One axial slice (96 of 195, counting up from the lowest) of a chest CT acquired at 120 kVp with the BONE kernel; the image is 330 mm wide and the slice is 1.25 mm thick.
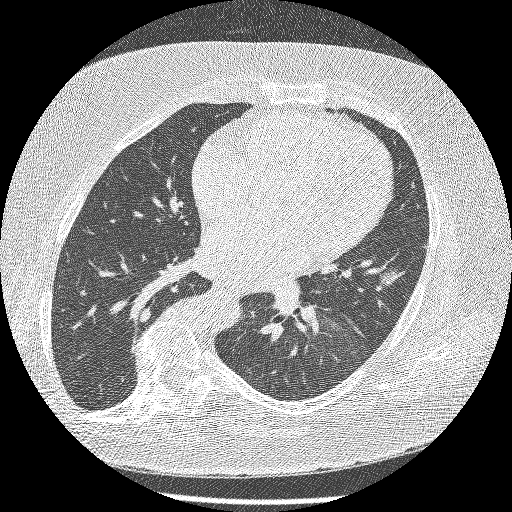
Pulmonary nodule at left=379, top=271, right=395, bottom=285 (box = the union of the readers' outlines on this slice), outlined by two of the four readers; the two outlines give a longest diameter on this slice between 11.0 and 11.8 mm. The readers' ratings, as ranges where they differ, for the whole nodule: texture from 4/5 to 5/5 (solid) across the two readers; margin from 2/5 to 3/5 across the two readers; sphericity from 2/5 to 3/5 (ovoid) across the two readers; calcification absent, both readers agreeing; internal structure soft tissue, both readers agreeing; subtlety rated between 2 and 3 out of 5 by the two readers; malignancy likelihood 3/5, both readers agreeing. Scale key (1–5): texture non-solid→solid, margin indistinct→circumscribed, sphericity linear→round, subtlety extremely subtle→obvious, malignancy likelihood highly unlikely→highly suspicious of cancer. Box edges are in pixels from the top-left corner of the image.